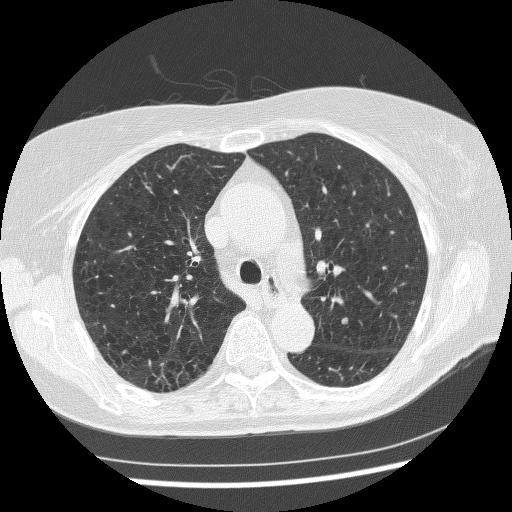
Axial chest CT slice 177 of 247 (counted from the lowest slice); tube voltage 120 kVp, convolution kernel BONE; slices 1.25 mm thick, image width 329 mm.
Pulmonary nodule, outlined by all four readers. Box on this slice left=341, top=317, right=348, bottom=324, the union of the readers' outlines on this slice; median longest diameter on this slice 5.5 mm (readers' outlines 5.0–5.5 mm). Median ratings and the readers' spread, for the whole nodule: median texture 5/5 (solid) (readers ranged 4/5 to 5/5 (solid)); margin 5/5 (circumscribed) at the median of four readers, spread 4/5 to 5/5 (circumscribed); median sphericity 5/5 (round) (readers ranged 4/5 to 5/5 (round)); calcification absent, all four readers agreeing; internal structure soft tissue from all four readers; median subtlety 2.5/5 (readers ranged 2–5); median malignancy likelihood 3/5 (readers ranged 2–3). Scale key (1–5): texture non-solid→solid, margin indistinct→circumscribed, sphericity linear→round, subtlety extremely subtle→obvious, malignancy likelihood highly unlikely→highly suspicious of cancer. Box edges are in pixels from the top-left corner of the image.